Axial chest CT slice 62 of 122 (counted from the lowest slice); tube voltage 135 kVp, convolution kernel FC01; slices 3.00 mm thick, image width 300 mm.
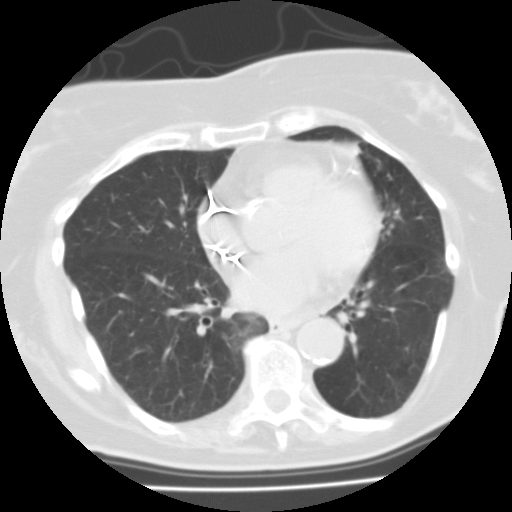
Pulmonary nodule at left=395, top=210, right=399, bottom=217 (box = that reader's outline on this slice), outlined by one of the four readers; longest diameter on this slice 4.5 mm. Ratings by that reader, for the whole nodule: texture 5/5 (solid); margin 3/5; sphericity 4/5; calcification absent; internal structure soft tissue; subtlety 3/5; malignancy likelihood 2/5. Scale key (1–5): texture non-solid→solid, margin indistinct→circumscribed, sphericity linear→round, subtlety extremely subtle→obvious, malignancy likelihood highly unlikely→highly suspicious of cancer. Box edges are in pixels from the top-left corner of the image.